Chest CT, axial plane, 120 kVp, kernel B. Slice 63/95 from the bottom of the scan; thickness 3.00 mm; image width 384 mm.
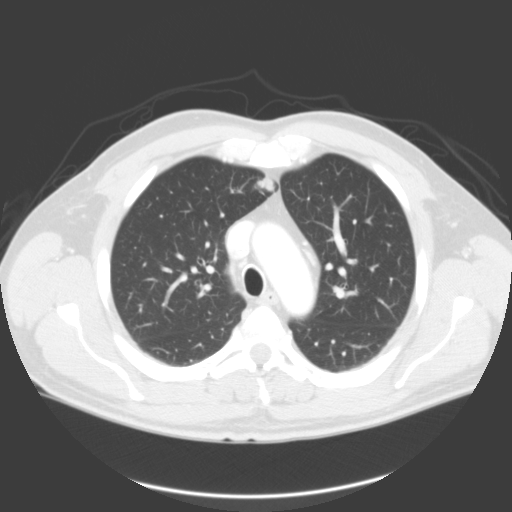
Pulmonary nodule outlined by all four readers; box left=256, top=176, right=275, bottom=192 (the union of the readers' outlines on this slice); longest diameter on this slice 14.3 mm on average over the four outlines (13.1–14.9 mm). Ratings, by the readers' most common answer with dissent counted, for the whole nodule: texture 3/5 (part-solid) by two of four readers; the rest gave 4/5 (one), 5/5 (solid) (one); margin 4/5 by two of four readers; the rest gave 2/5 (one), 3/5 (one); most readers (three of four) put sphericity at 4/5, others 3/5 (ovoid) (one); calcification absent, all four readers agreeing; internal structure soft tissue from all four readers; subtlety split among the readers: 4/5 (two), 5/5 (two); malignancy likelihood 4/5 by two of four readers; the rest gave 3/5 (one), 5/5 (one). Scale key (1–5): texture non-solid→solid, margin indistinct→circumscribed, sphericity linear→round, subtlety extremely subtle→obvious, malignancy likelihood highly unlikely→highly suspicious of cancer. Box edges are in pixels from the top-left corner of the image.